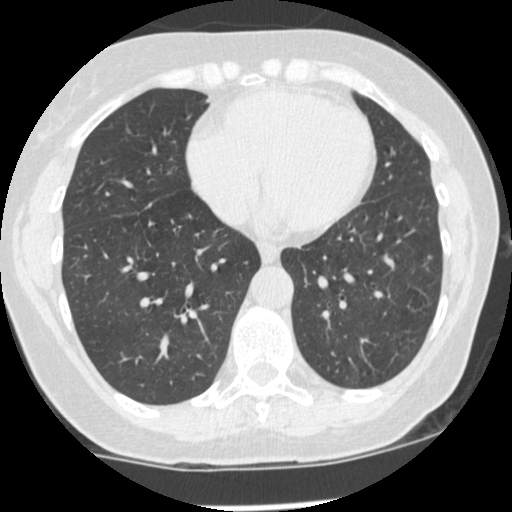
Axial slice 155 of 465 of a chest CT (slice 1 is the lowest), reconstructed with the STANDARD kernel at 120 kVp; 1.25 mm slice thickness and 300 mm image width.
Pulmonary nodule at left=427, top=255, right=433, bottom=261 (box = that reader's outline on this slice), outlined by one of the four readers; longest diameter on this slice 4.6 mm. Ratings by that reader, for the whole nodule: texture 5/5 (solid); margin 5/5 (circumscribed); sphericity 5/5 (round); calcification absent; internal structure soft tissue; subtlety 5/5; malignancy likelihood 3/5. Scale key (1–5): texture non-solid→solid, margin indistinct→circumscribed, sphericity linear→round, subtlety extremely subtle→obvious, malignancy likelihood highly unlikely→highly suspicious of cancer. Box edges are in pixels from the top-left corner of the image.